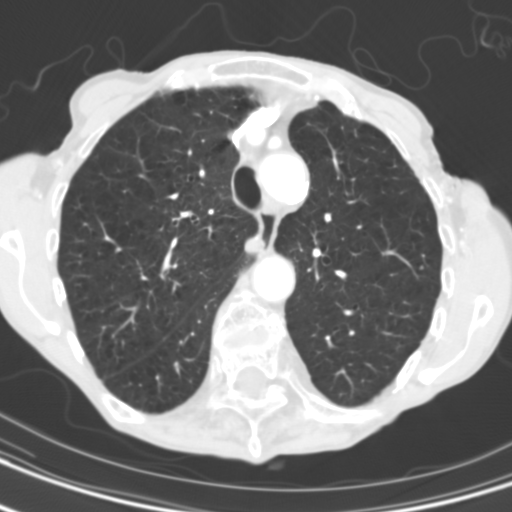
Chest CT, axial plane, 130 kVp, kernel B31s. Slice 72/104 from the bottom of the scan; thickness 3.00 mm; image width 272 mm.
No nodule of 3 mm or larger was outlined by any of the four readers on this slice.